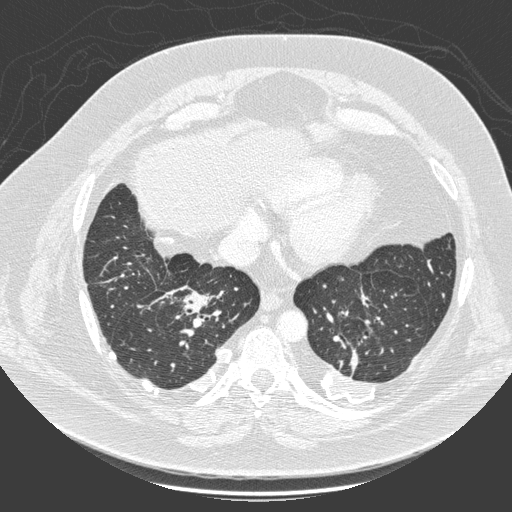
This is axial slice 76 of 280 (slice 1 is the lowest) of a chest CT; the image is 410 mm wide and the slice is 1.00 mm thick. Pulmonary nodule, outlined by one of the four readers. Box on this slice left=191, top=293, right=206, bottom=311, that reader's outline on this slice; longest diameter on this slice 14.8 mm. That reader's ratings, for the whole nodule: texture 5/5 (solid); margin 4/5; sphericity 5/5 (round); calcification non-central calcification; internal structure soft tissue; subtlety 5/5; malignancy likelihood 5/5. Scale key (1–5): texture non-solid→solid, margin indistinct→circumscribed, sphericity linear→round, subtlety extremely subtle→obvious, malignancy likelihood highly unlikely→highly suspicious of cancer. Box edges are in pixels from the top-left corner of the image.
Tube voltage 140 kVp; convolution kernel D.